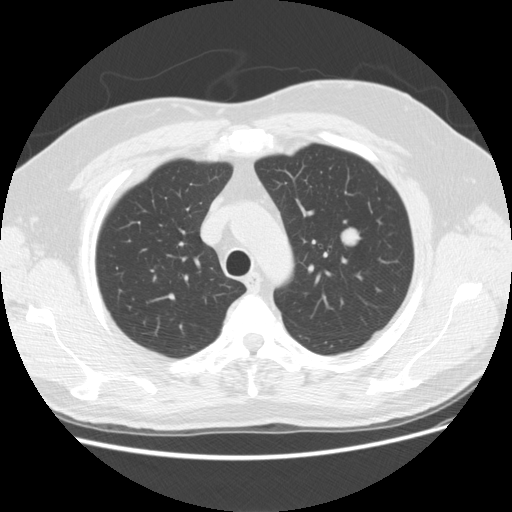
Axial chest CT slice 117 of 158 (counted from the lowest slice); tube voltage 120 kVp, convolution kernel STANDARD; slices 2.50 mm thick, image width 370 mm.
Pulmonary nodule outlined by all four readers; box left=340, top=227, right=361, bottom=248 (the union of the readers' outlines on this slice); longest diameter on this slice 12.9–16.4 mm across the four outlines. Ratings across the readers, for the whole nodule: texture 5/5 (solid), all four readers agreeing; margin 5/5 (circumscribed) from all four readers; sphericity from 4/5 to 5/5 (round) across the four readers; calcification absent from all four readers; internal structure soft tissue, all four readers agreeing; subtlety 5/5 from all four readers; malignancy likelihood rated between 2 and 5 out of 5 by the four readers. Scale key (1–5): texture non-solid→solid, margin indistinct→circumscribed, sphericity linear→round, subtlety extremely subtle→obvious, malignancy likelihood highly unlikely→highly suspicious of cancer. Box edges are in pixels from the top-left corner of the image.